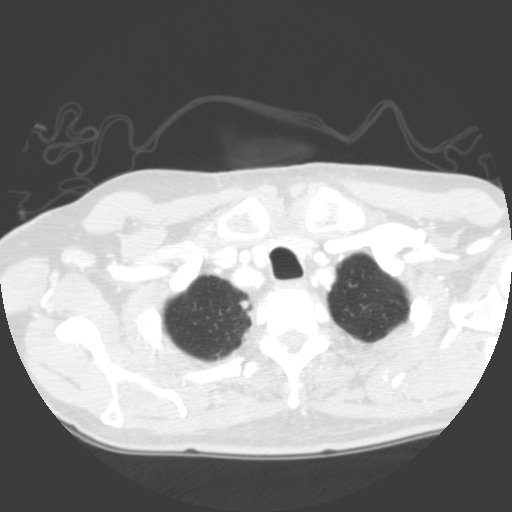
Axial chest CT slice 304 of 335 (counted from the lowest slice); 2.00 mm thick, image width 319 mm. Pulmonary nodule outlined by one of the four readers; box left=239, top=300, right=250, bottom=311 (that reader's outline on this slice); longest diameter on this slice 7.5 mm. Ratings by that reader, for the whole nodule: texture 4/5; margin 3/5; sphericity 4/5; calcification absent; internal structure soft tissue; subtlety 2/5; malignancy likelihood 1/5. Scale key (1–5): texture non-solid→solid, margin indistinct→circumscribed, sphericity linear→round, subtlety extremely subtle→obvious, malignancy likelihood highly unlikely→highly suspicious of cancer. Box edges are in pixels from the top-left corner of the image.
Acquired at 120 kVp and reconstructed with the B kernel.